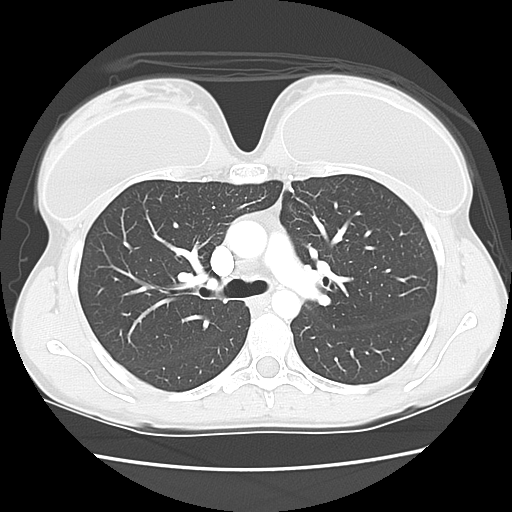
Axial slice 89 of 129 of a chest CT (slice 1 is the lowest), reconstructed with the LUNG kernel at 120 kVp; 2.50 mm slice thickness and 320 mm image width.
No nodule 3 mm or larger was outlined here by any reader.